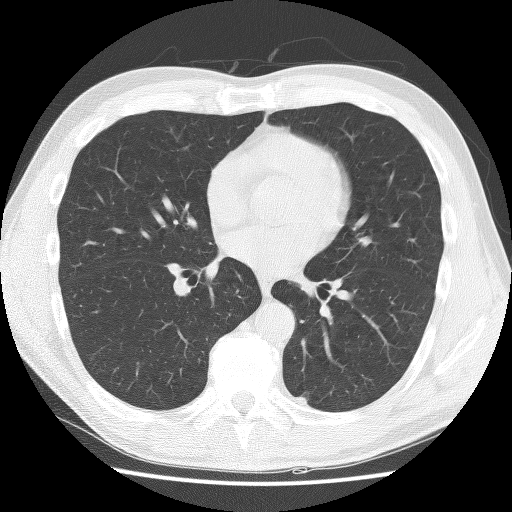
Axial slice 63 of 132 of a chest CT (slice 1 is the lowest), reconstructed with the BONE kernel at 140 kVp; 2.50 mm slice thickness and 336 mm image width.
Pulmonary nodule, outlined by one of the four readers. Box on this slice left=294, top=397, right=306, bottom=405, that reader's outline on this slice; longest diameter on this slice 9.5 mm. That reader's ratings, for the whole nodule: texture 4/5; margin 4/5; sphericity 2/5; calcification absent; internal structure soft tissue; subtlety 4/5; malignancy likelihood 2/5. Scale key (1–5): texture non-solid→solid, margin indistinct→circumscribed, sphericity linear→round, subtlety extremely subtle→obvious, malignancy likelihood highly unlikely→highly suspicious of cancer. Box edges are in pixels from the top-left corner of the image.